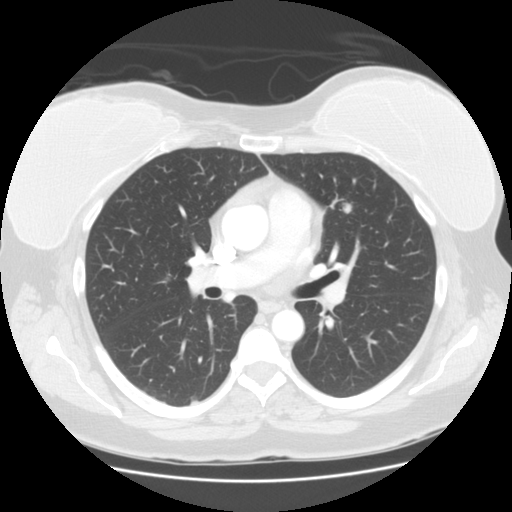
Axial chest CT slice 90 of 139 (counted from the lowest slice); tube voltage 120 kVp, convolution kernel STANDARD; slices 2.50 mm thick, image width 360 mm.
Pulmonary nodule, outlined once (the source holds five more outlines, not used). Box on this slice left=341, top=203, right=352, bottom=213, that reader's outline on this slice; longest diameter on this slice 8.8 mm. Ratings by that reader, for the whole nodule: texture 5/5 (solid); margin 5/5 (circumscribed); sphericity 3/5 (ovoid); calcification absent; internal structure soft tissue; subtlety 3/5; malignancy likelihood 2/5. Scale key (1–5): texture non-solid→solid, margin indistinct→circumscribed, sphericity linear→round, subtlety extremely subtle→obvious, malignancy likelihood highly unlikely→highly suspicious of cancer. Box edges are in pixels from the top-left corner of the image.